Axial slice 122 of 253 of a chest CT (slice 1 is the lowest), reconstructed with the STANDARD kernel at 120 kVp; 1.25 mm slice thickness and 380 mm image width.
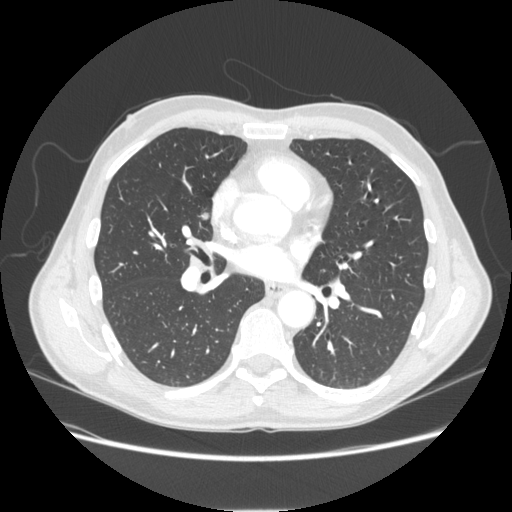
Pulmonary nodule at left=201, top=212, right=210, bottom=221 (box = the union of the readers' outlines on this slice), outlined by all four readers; median longest diameter on this slice 6.8 mm (readers' outlines 6.0–7.4 mm). Ratings, median across the readers with their spread, for the whole nodule: texture 5/5 (solid), all four readers agreeing; margin 5/5 (circumscribed) from all four readers; median sphericity 4.5/5 (readers ranged 3/5 (ovoid) to 5/5 (round)); calcification absent, all four readers agreeing; internal structure soft tissue, all four readers agreeing; subtlety 3.5/5 at the median of four readers, spread 3–5; median malignancy likelihood 2.5/5 (readers ranged 2–4). Scale key (1–5): texture non-solid→solid, margin indistinct→circumscribed, sphericity linear→round, subtlety extremely subtle→obvious, malignancy likelihood highly unlikely→highly suspicious of cancer. Box edges are in pixels from the top-left corner of the image.